Chest CT, axial plane, 120 kVp, kernel B50f. Slice 662/733 from the bottom of the scan; thickness 0.60 mm; image width 326 mm.
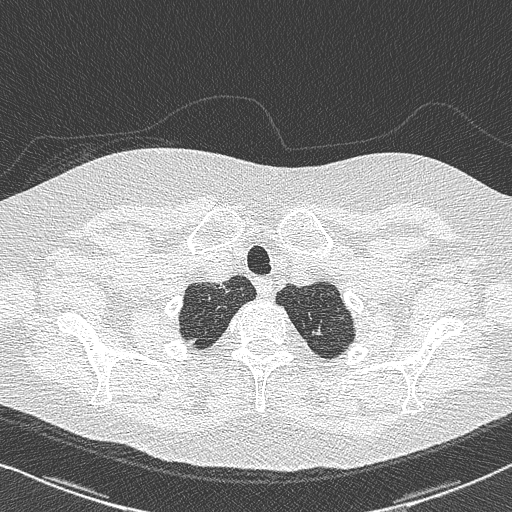
Pulmonary nodule, outlined by three of the four readers. Box on this slice left=312, top=324, right=323, bottom=336, the union of the readers' outlines on this slice; longest diameter on this slice 7.7 mm on average over the three outlines (6.8–8.8 mm). The readers' prevailing ratings and who disagreed, for the whole nodule: texture split among the readers: 3/5 (part-solid) (one), 4/5 (one), 5/5 (solid) (one); margin split among the readers: 2/5 (one), 3/5 (one), 4/5 (one); sphericity split among the readers: 2/5 (one), 3/5 (ovoid) (one), 5/5 (round) (one); calcification absent from all three readers; internal structure soft tissue, all three readers agreeing; subtlety 4/5 by two of three readers; the rest gave 5/5 (one); most readers (two of three) put malignancy likelihood at 4/5, others 3/5 (one). Scale key (1–5): texture non-solid→solid, margin indistinct→circumscribed, sphericity linear→round, subtlety extremely subtle→obvious, malignancy likelihood highly unlikely→highly suspicious of cancer. Box edges are in pixels from the top-left corner of the image.